Axial chest CT slice 76 of 421 (counted from the lowest slice); tube voltage 120 kVp, convolution kernel STANDARD; slices 1.25 mm thick, image width 360 mm.
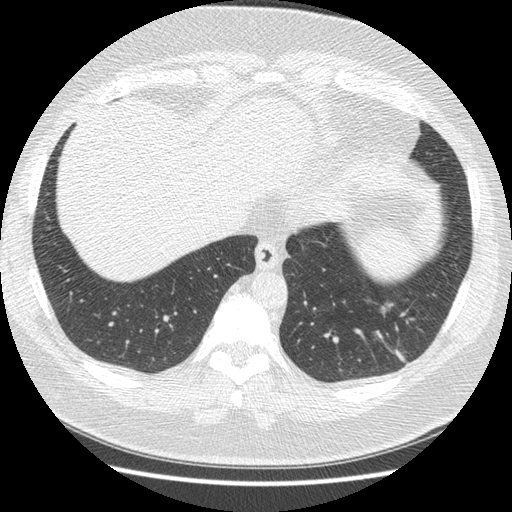
Pulmonary nodule at left=395, top=349, right=406, bottom=362 (box = the union of the readers' outlines on this slice), outlined four times (the source holds four more outlines, not used), three of them on this slice; longest diameter on this slice 10.1 mm on average over the three outlines (9.6–11.1 mm). The readers' prevailing ratings and who disagreed, for the whole nodule: texture 5/5 (solid) by three of four readers; the rest gave 4/5 (one); margin 4/5 by three of four readers; the rest gave 3/5 (one); sphericity 2/5 by two of four readers; the rest gave 3/5 (ovoid) (one), 4/5 (one); calcification absent from all four readers; internal structure soft tissue from all four readers; most readers (three of four) put subtlety at 5/5, others 4/5 (one); malignancy likelihood split among the readers: 2/5 (one), 3/5 (one), 4/5 (one), 5/5 (one). Scale key (1–5): texture non-solid→solid, margin indistinct→circumscribed, sphericity linear→round, subtlety extremely subtle→obvious, malignancy likelihood highly unlikely→highly suspicious of cancer. Box edges are in pixels from the top-left corner of the image.